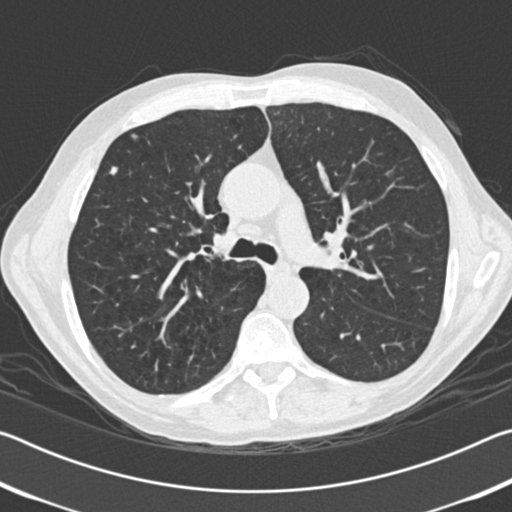
Axial chest CT slice 120 of 192 (counted from the lowest slice); tube voltage 120 kVp, convolution kernel B30f; slices 2.00 mm thick, image width 340 mm.
Two pulmonary nodules are outlined on this slice; from the image's left to its right: (1) Pulmonary nodule at left=108, top=166, right=119, bottom=176 (box = the union of the readers' outlines on this slice), outlined by all four readers; longest diameter on this slice 7.5 mm on average over the four outlines (6.6–7.7 mm). Ratings, by the readers' most common answer with dissent counted, for the whole nodule: texture 5/5 (solid) by three of four readers; the rest gave 4/5 (one); margin split among the readers: 4/5 (two), 5/5 (circumscribed) (two); sphericity 3/5 (ovoid) by two of four readers; the rest gave 4/5 (one), 5/5 (round) (one); calcification absent from all four readers; internal structure soft tissue, all four readers agreeing; subtlety 4/5 by two of four readers; the rest gave 3/5 (one), 5/5 (one); malignancy likelihood 3/5 by two of four readers; the rest gave 2/5 (one), 4/5 (one). (2) Pulmonary nodule, outlined by one of the four readers. Box on this slice left=132, top=134, right=137, bottom=139, that reader's outline on this slice; longest diameter on this slice 3.9 mm. Ratings by that reader, for the whole nodule: texture 3/5 (part-solid); margin 2/5; sphericity 3/5 (ovoid); calcification absent; internal structure soft tissue; subtlety 2/5; malignancy likelihood 3/5. Scale key (1–5): texture non-solid→solid, margin indistinct→circumscribed, sphericity linear→round, subtlety extremely subtle→obvious, malignancy likelihood highly unlikely→highly suspicious of cancer. Box edges are in pixels from the top-left corner of the image.